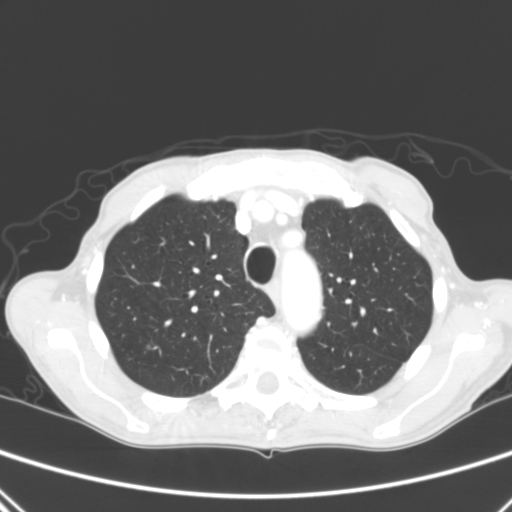
Chest CT, axial plane, 120 kVp, kernel B. Slice 223/290 from the bottom of the scan; thickness 2.00 mm; image width 327 mm.
Pulmonary nodule outlined by one of the four readers; box left=146, top=344, right=151, bottom=349 (that reader's outline on this slice); longest diameter on this slice 3.7 mm. Ratings by that reader, for the whole nodule: texture 4/5; margin 4/5; sphericity 4/5; calcification absent; internal structure soft tissue; subtlety 5/5; malignancy likelihood 3/5. Scale key (1–5): texture non-solid→solid, margin indistinct→circumscribed, sphericity linear→round, subtlety extremely subtle→obvious, malignancy likelihood highly unlikely→highly suspicious of cancer. Box edges are in pixels from the top-left corner of the image.